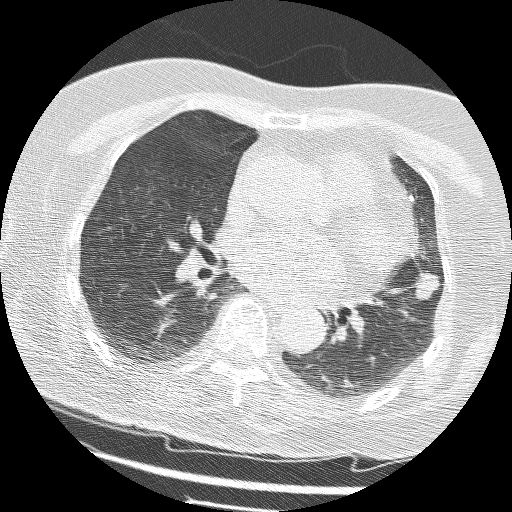
This is axial slice 70 of 161 (slice 1 is the lowest) of a chest CT; the image is 281 mm wide and the slice is 1.25 mm thick. Two pulmonary nodules are outlined on this slice; from the image's left to its right: (1) Pulmonary nodule outlined by one of the four readers; box left=409, top=196, right=413, bottom=200 (that reader's outline on this slice); longest diameter on this slice 3.1 mm. That reader's ratings, for the whole nodule: texture 5/5 (solid); margin 5/5 (circumscribed); sphericity 5/5 (round); calcification solid calcification; internal structure soft tissue; subtlety 4/5; malignancy likelihood 1/5. (2) Pulmonary nodule, outlined by all four readers. Box on this slice left=414, top=272, right=440, bottom=301, the union of the readers' outlines on this slice; the four outlines give a longest diameter on this slice between 15.8 and 18.3 mm. The readers' ratings, as ranges where they differ, for the whole nodule: texture 5/5 (solid) from all four readers; margin from 3/5 to 5/5 (circumscribed) across the four readers; sphericity from 3/5 (ovoid) to 4/5 across the four readers; calcification absent from all four readers; internal structure soft tissue from all four readers; subtlety 5/5, all four readers agreeing; malignancy likelihood 5/5, all four readers agreeing. Scale key (1–5): texture non-solid→solid, margin indistinct→circumscribed, sphericity linear→round, subtlety extremely subtle→obvious, malignancy likelihood highly unlikely→highly suspicious of cancer. Box edges are in pixels from the top-left corner of the image.
Scan settings: 120 kVp, BONE reconstruction kernel.